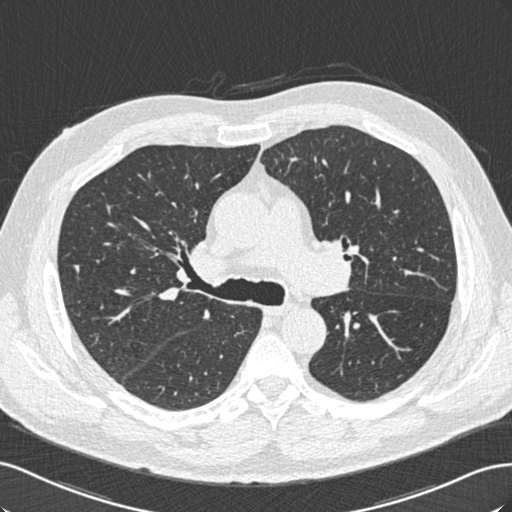
This is axial slice 365 of 529 (slice 1 is the lowest) of a chest CT; the image is 360 mm wide and the slice is 0.75 mm thick. Pulmonary nodule at left=75, top=266, right=78, bottom=271 (box = that reader's outline on this slice), outlined by one of the four readers; longest diameter on this slice 4.1 mm. Ratings by that reader, for the whole nodule: texture 5/5 (solid); margin 5/5 (circumscribed); sphericity 3/5 (ovoid); calcification absent; internal structure soft tissue; subtlety 5/5; malignancy likelihood 3/5. Scale key (1–5): texture non-solid→solid, margin indistinct→circumscribed, sphericity linear→round, subtlety extremely subtle→obvious, malignancy likelihood highly unlikely→highly suspicious of cancer. Box edges are in pixels from the top-left corner of the image.
Tube voltage 120 kVp; convolution kernel B30f.